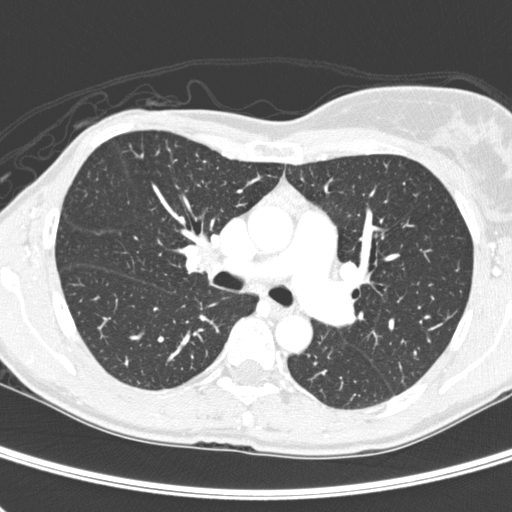
This is axial slice 174 of 280 (slice 1 is the lowest) of a chest CT; the image is 296 mm wide and the slice is 1.00 mm thick. No nodule 3 mm or larger was outlined here by any reader.
Tube voltage 120 kVp; convolution kernel D.